Axial slice 42 of 148 of a chest CT (slice 1 is the lowest), reconstructed with the STANDARD kernel at 120 kVp; 2.50 mm slice thickness and 360 mm image width.
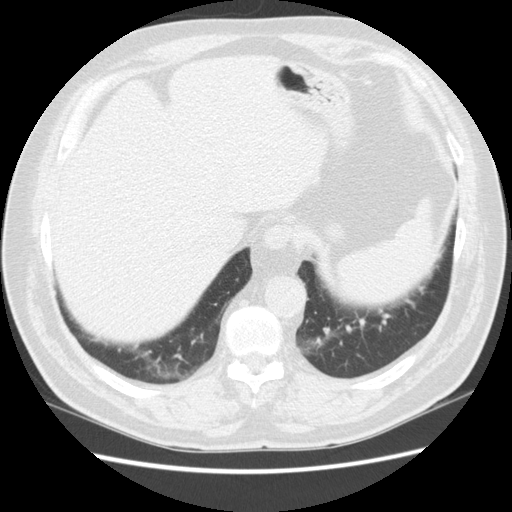
Pulmonary nodule at left=411, top=304, right=416, bottom=309 (box = the one reader's outline on this slice), outlined by two of the four readers, one of them on this slice; longest diameter on this slice 5.0 mm. Median ratings and the readers' spread, for the whole nodule: texture 5/5 (solid) from both readers; median margin 3/5 (readers ranged 2/5 to 4/5); sphericity 5/5 (round) from both readers; calcification absent, both readers agreeing; internal structure soft tissue from both readers; subtlety 3/5, both readers agreeing; median malignancy likelihood 2.5/5 (readers ranged 2–3). Scale key (1–5): texture non-solid→solid, margin indistinct→circumscribed, sphericity linear→round, subtlety extremely subtle→obvious, malignancy likelihood highly unlikely→highly suspicious of cancer. Box edges are in pixels from the top-left corner of the image.